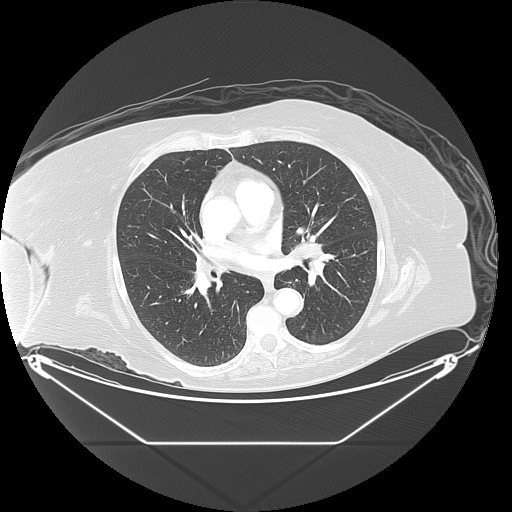
Chest CT, axial plane, 120 kVp, kernel LUNG. Slice 81/133 from the bottom of the scan; thickness 2.50 mm; image width 500 mm.
The readers outlined no nodule of 3 mm or more on this slice.